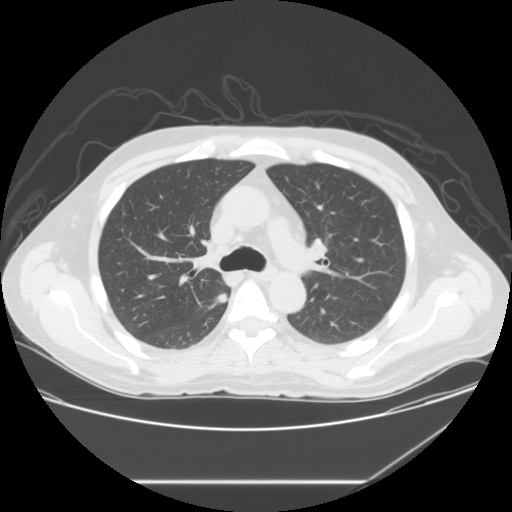
Chest CT, axial plane, 120 kVp, kernel STANDARD. Slice 94/133 from the bottom of the scan; thickness 2.50 mm; image width 400 mm.
Pulmonary nodule, outlined by two of the four readers. Box on this slice left=217, top=293, right=228, bottom=303, the union of the readers' outlines on this slice; longest diameter on this slice 8.8 mm on average over the two outlines (7.4–10.2 mm). The readers' prevailing ratings and who disagreed, for the whole nodule: texture 5/5 (solid) from both readers; margin split among the readers: 3/5 (one), 4/5 (one); sphericity split among the readers: 3/5 (ovoid) (one), 4/5 (one); calcification absent, both readers agreeing; internal structure soft tissue, both readers agreeing; subtlety split among the readers: 4/5 (one), 5/5 (one); malignancy likelihood split among the readers: 4/5 (one), 5/5 (one). Scale key (1–5): texture non-solid→solid, margin indistinct→circumscribed, sphericity linear→round, subtlety extremely subtle→obvious, malignancy likelihood highly unlikely→highly suspicious of cancer. Box edges are in pixels from the top-left corner of the image.